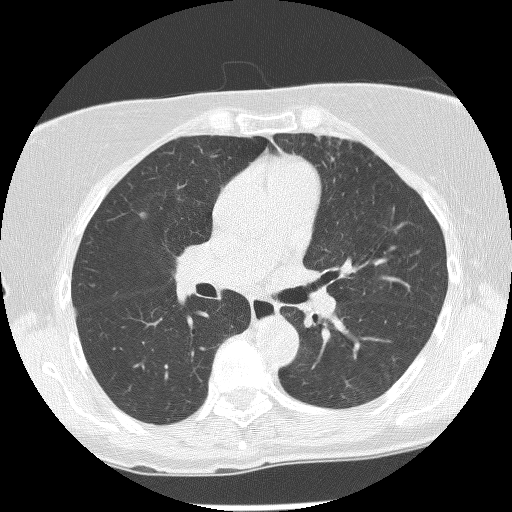
This is axial slice 146 of 239 (slice 1 is the lowest) of a chest CT; the image is 300 mm wide and the slice is 1.25 mm thick. Pulmonary nodule outlined by three of the four readers; box left=139, top=212, right=147, bottom=219 (the union of the readers' outlines on this slice); the three outlines give a longest diameter on this slice between 3.0 and 5.4 mm. Ratings across the readers, for the whole nodule: texture 5/5 (solid) from all three readers; margin from 4/5 to 5/5 (circumscribed) across the three readers; sphericity from 3/5 (ovoid) to 5/5 (round) across the three readers; calcification absent, all three readers agreeing; internal structure soft tissue from all three readers; subtlety rated between 2 and 4 out of 5 by the three readers; malignancy likelihood from 2/5 to 3/5 across the three readers. Scale key (1–5): texture non-solid→solid, margin indistinct→circumscribed, sphericity linear→round, subtlety extremely subtle→obvious, malignancy likelihood highly unlikely→highly suspicious of cancer. Box edges are in pixels from the top-left corner of the image.
Acquired at 120 kVp and reconstructed with the BONE kernel.